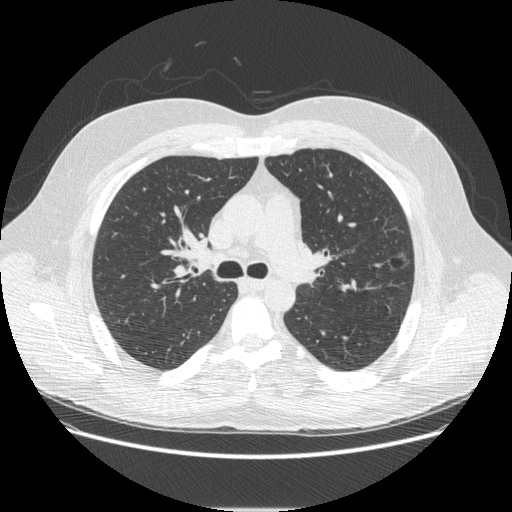
Axial slice 310 of 497 of a chest CT (slice 1 is the lowest), reconstructed with the STANDARD kernel at 120 kVp; 1.25 mm slice thickness and 390 mm image width.
Pulmonary nodule outlined by all four readers; box left=387, top=251, right=410, bottom=272 (the union of the readers' outlines on this slice); the four outlines give a longest diameter on this slice between 17.4 and 18.3 mm. The readers' ratings, as ranges where they differ, for the whole nodule: texture from 1/5 (non-solid) to 3/5 (part-solid) across the four readers; margin from 2/5 to 4/5 across the four readers; sphericity from 3/5 (ovoid) to 5/5 (round) across the four readers; calcification absent, all four readers agreeing; internal structure split among the readers: air (two), soft tissue (two); subtlety rated between 1 and 5 out of 5 by the four readers; malignancy likelihood 1–5/5 (the readers disagree). Scale key (1–5): texture non-solid→solid, margin indistinct→circumscribed, sphericity linear→round, subtlety extremely subtle→obvious, malignancy likelihood highly unlikely→highly suspicious of cancer. Box edges are in pixels from the top-left corner of the image.